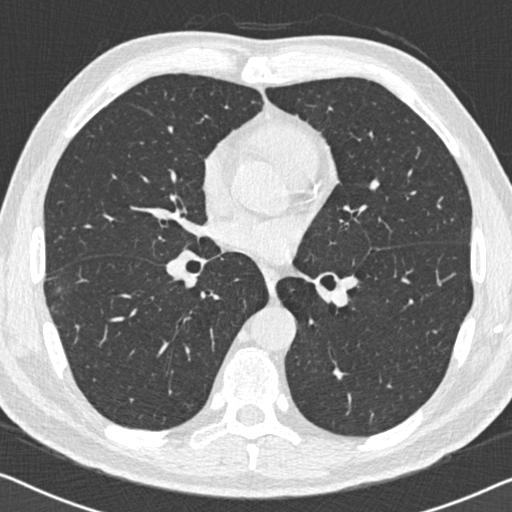
Axial slice 311 of 558 of a chest CT (slice 1 is the lowest), reconstructed with the B30f kernel at 120 kVp; 0.75 mm slice thickness and 332 mm image width.
Pulmonary nodule outlined by all four readers, one of them on this slice; box left=51, top=286, right=64, bottom=314 (the one reader's outline on this slice); longest diameter on this slice 18.4 mm. Median ratings and the readers' spread, for the whole nodule: texture 4.5/5 at the median of four readers, spread 3/5 (part-solid) to 5/5 (solid); median margin 3/5 (readers ranged 1/5 (indistinct) to 4/5); sphericity 3/5 (ovoid) at the median of four readers, spread 2/5 to 4/5; calcification absent, all four readers agreeing; internal structure soft tissue, all four readers agreeing; subtlety 5/5 at the median of four readers, spread 4–5; median malignancy likelihood 4/5 (readers ranged 4–5). Scale key (1–5): texture non-solid→solid, margin indistinct→circumscribed, sphericity linear→round, subtlety extremely subtle→obvious, malignancy likelihood highly unlikely→highly suspicious of cancer. Box edges are in pixels from the top-left corner of the image.